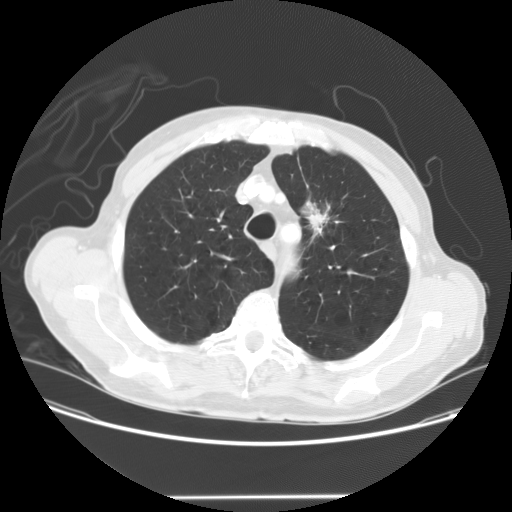
Chest CT, axial plane, 120 kVp, kernel STANDARD. Slice 118/147 from the bottom of the scan; thickness 2.50 mm; image width 400 mm.
Pulmonary nodule at left=299, top=200, right=330, bottom=238 (box = the union of the readers' outlines on this slice), outlined by all four readers; median longest diameter on this slice 28.9 mm (readers' outlines 27.4–29.5 mm). Median ratings and the readers' spread, for the whole nodule: texture 4/5 at the median of four readers, spread 3/5 (part-solid) to 5/5 (solid); margin 3.5/5 at the median of four readers, spread 2/5 to 5/5 (circumscribed); sphericity 3/5 (ovoid), all four readers agreeing; calcification absent from all four readers; internal structure soft tissue, all four readers agreeing; median subtlety 5/5 (readers ranged 4–5); malignancy likelihood 4.5/5 at the median of four readers, spread 3–5. Scale key (1–5): texture non-solid→solid, margin indistinct→circumscribed, sphericity linear→round, subtlety extremely subtle→obvious, malignancy likelihood highly unlikely→highly suspicious of cancer. Box edges are in pixels from the top-left corner of the image.